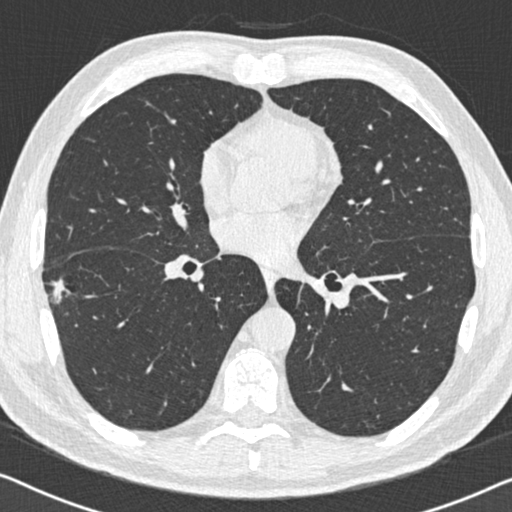
Axial chest CT slice 304 of 558 (counted from the lowest slice); 0.75 mm thick, image width 332 mm. Pulmonary nodule at left=46, top=276, right=72, bottom=304 (box = the union of the readers' outlines on this slice), outlined by all four readers; the four outlines give a longest diameter on this slice between 15.3 and 19.3 mm. The readers' ratings, as ranges where they differ, for the whole nodule: texture from 3/5 (part-solid) to 5/5 (solid) across the four readers; margin from 1/5 (indistinct) to 4/5 across the four readers; sphericity from 2/5 to 4/5 across the four readers; calcification absent from all four readers; internal structure soft tissue, all four readers agreeing; subtlety 4–5/5 (the readers disagree); malignancy likelihood rated between 4 and 5 out of 5 by the four readers. Scale key (1–5): texture non-solid→solid, margin indistinct→circumscribed, sphericity linear→round, subtlety extremely subtle→obvious, malignancy likelihood highly unlikely→highly suspicious of cancer. Box edges are in pixels from the top-left corner of the image.
Tube voltage 120 kVp; convolution kernel B30f.